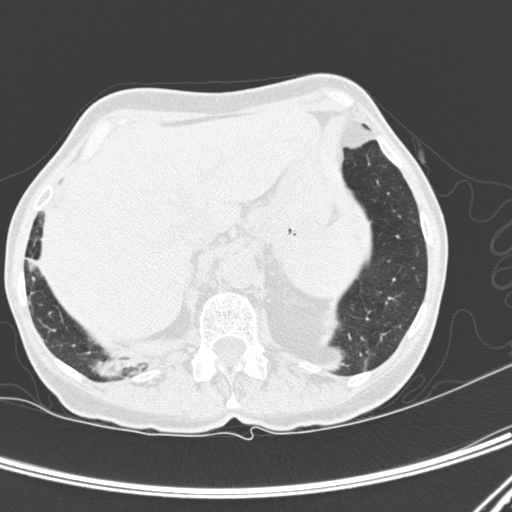
Slice 45/300 of a chest CT, counting up from the lowest; image width 311 mm, slice thickness 1.00 mm. Pulmonary nodule, outlined by all four readers. Box on this slice left=27, top=259, right=35, bottom=272, the union of the readers' outlines on this slice; longest diameter on this slice 6.8 mm on average over the four outlines (6.3–8.3 mm). The readers' prevailing ratings and who disagreed, for the whole nodule: texture 5/5 (solid) from all four readers; margin 5/5 (circumscribed) from all four readers; most readers (three of four) put sphericity at 4/5, others 5/5 (round) (one); calcification solid calcification by three of four readers, absent (one); internal structure soft tissue, all four readers agreeing; subtlety 5/5 from all four readers; malignancy likelihood 1/5 by three of four readers; the rest gave 4/5 (one). Scale key (1–5): texture non-solid→solid, margin indistinct→circumscribed, sphericity linear→round, subtlety extremely subtle→obvious, malignancy likelihood highly unlikely→highly suspicious of cancer. Box edges are in pixels from the top-left corner of the image.
Tube voltage 120 kVp; convolution kernel D.